Chest CT, axial plane, 120 kVp, kernel BONE. Slice 83/246 from the bottom of the scan; thickness 1.25 mm; image width 316 mm.
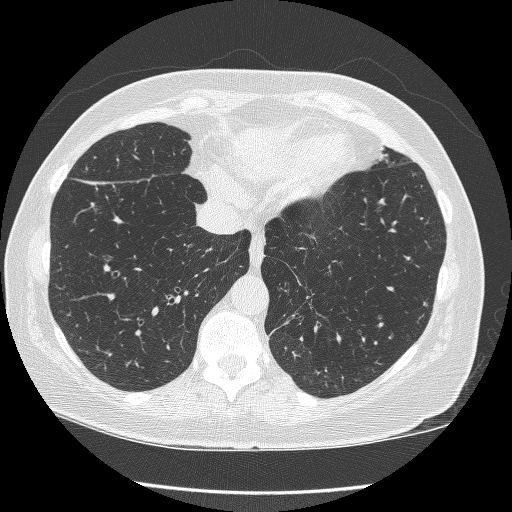
Pulmonary nodule outlined by all four readers, three of them on this slice; box left=422, top=301, right=429, bottom=307 (the union of the readers' outlines on this slice); longest diameter on this slice 4.0–4.8 mm across the three outlines. The readers' ratings, as ranges where they differ, for the whole nodule: texture from 4/5 to 5/5 (solid) across the four readers; margin from 4/5 to 5/5 (circumscribed) across the four readers; sphericity from 3/5 (ovoid) to 5/5 (round) across the four readers; calcification absent, all four readers agreeing; internal structure soft tissue from all four readers; subtlety from 2/5 to 4/5 across the four readers; malignancy likelihood rated between 2 and 3 out of 5 by the four readers. Scale key (1–5): texture non-solid→solid, margin indistinct→circumscribed, sphericity linear→round, subtlety extremely subtle→obvious, malignancy likelihood highly unlikely→highly suspicious of cancer. Box edges are in pixels from the top-left corner of the image.